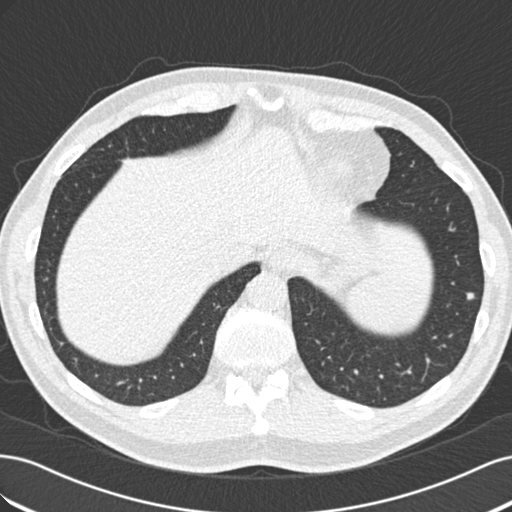
Chest CT, axial plane, 120 kVp, kernel B30f. Slice 62/219 from the bottom of the scan; thickness 2.00 mm; image width 360 mm.
Pulmonary nodule outlined by two of the four readers; box left=465, top=292, right=474, bottom=301 (the union of the readers' outlines on this slice); median longest diameter on this slice 7.1 mm (readers' outlines 6.9–7.2 mm). Median ratings and the readers' spread, for the whole nodule: texture 5/5 (solid) from both readers; margin 5/5 (circumscribed), both readers agreeing; sphericity 4.5/5 at the median of two readers, spread 4/5 to 5/5 (round); calcification absent, both readers agreeing; internal structure soft tissue, both readers agreeing; subtlety 4.5/5 at the median of two readers, spread 4–5; median malignancy likelihood 2.5/5 (readers ranged 2–3). Scale key (1–5): texture non-solid→solid, margin indistinct→circumscribed, sphericity linear→round, subtlety extremely subtle→obvious, malignancy likelihood highly unlikely→highly suspicious of cancer. Box edges are in pixels from the top-left corner of the image.